Axial chest CT slice 132 of 276 (counted from the lowest slice); tube voltage 120 kVp, convolution kernel D; slices 1.00 mm thick, image width 327 mm.
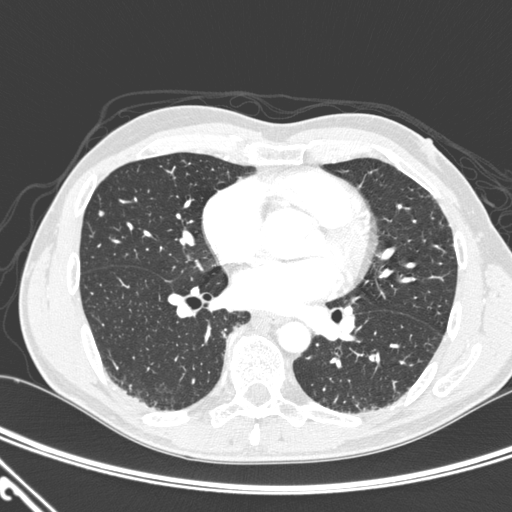
Pulmonary nodule outlined by all four readers; box left=98, top=210, right=105, bottom=217 (the union of the readers' outlines on this slice); longest diameter on this slice 4.2 mm on average over the four outlines (3.2–5.5 mm). The readers' prevailing ratings and who disagreed, for the whole nodule: most readers (three of four) put texture at 5/5 (solid), others 4/5 (one); margin 5/5 (circumscribed) by two of four readers; the rest gave 3/5 (one), 4/5 (one); most readers (three of four) put sphericity at 4/5, others 5/5 (round) (one); calcification absent by three of four readers, solid calcification (one); internal structure soft tissue, all four readers agreeing; subtlety 5/5 by two of four readers; the rest gave 3/5 (one), 4/5 (one); malignancy likelihood 2/5 by two of four readers; the rest gave 1/5 (one), 3/5 (one). Scale key (1–5): texture non-solid→solid, margin indistinct→circumscribed, sphericity linear→round, subtlety extremely subtle→obvious, malignancy likelihood highly unlikely→highly suspicious of cancer. Box edges are in pixels from the top-left corner of the image.